One axial slice (179 of 241, counting up from the lowest) of a chest CT acquired at 120 kVp with the STANDARD kernel; the image is 396 mm wide and the slice is 1.25 mm thick.
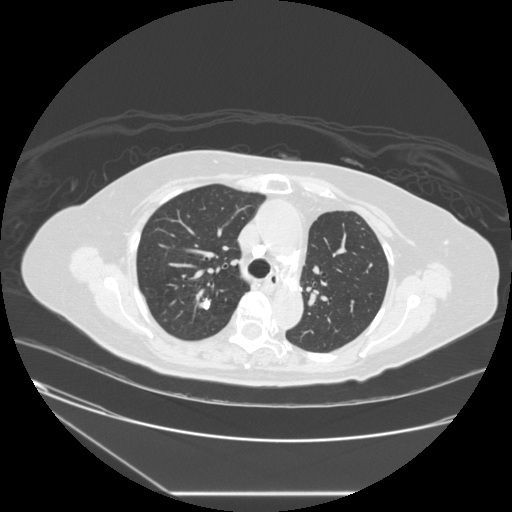
Pulmonary nodule, outlined three times (the source holds two more outlines, not used). Box on this slice left=199, top=298, right=211, bottom=310, the union of the readers' outlines on this slice; the three outlines give a longest diameter on this slice between 9.3 and 11.6 mm. Ratings across the readers, for the whole nodule: texture from 4/5 to 5/5 (solid) across the three readers; margin from 4/5 to 5/5 (circumscribed) across the three readers; sphericity from 3/5 (ovoid) to 4/5 across the three readers; calcification: non-central calcification (two), absent (one); internal structure soft tissue from all three readers; subtlety 5/5 from all three readers; malignancy likelihood 2–3/5 (the readers disagree). Scale key (1–5): texture non-solid→solid, margin indistinct→circumscribed, sphericity linear→round, subtlety extremely subtle→obvious, malignancy likelihood highly unlikely→highly suspicious of cancer. Box edges are in pixels from the top-left corner of the image.